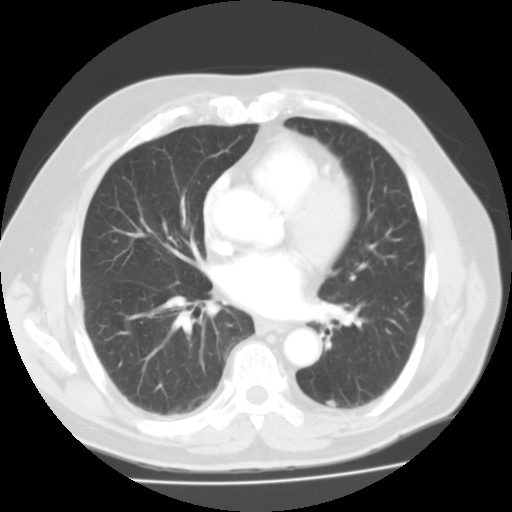
Chest CT, axial plane, 135 kVp, kernel FC01. Slice 69/125 from the bottom of the scan; thickness 3.00 mm; image width 369 mm.
Pulmonary nodule outlined by all four readers; box left=325, top=399, right=337, bottom=408 (the union of the readers' outlines on this slice); longest diameter on this slice 8.6 mm on average over the four outlines (8.4–8.8 mm). Ratings, by the readers' most common answer with dissent counted, for the whole nodule: texture 5/5 (solid) by three of four readers; the rest gave 4/5 (one); margin 4/5 from all four readers; sphericity split among the readers: 2/5 (two), 3/5 (ovoid) (two); calcification absent, all four readers agreeing; internal structure soft tissue, all four readers agreeing; subtlety 3/5 by two of four readers; the rest gave 4/5 (one), 5/5 (one); most readers (three of four) put malignancy likelihood at 3/5, others 2/5 (one). Scale key (1–5): texture non-solid→solid, margin indistinct→circumscribed, sphericity linear→round, subtlety extremely subtle→obvious, malignancy likelihood highly unlikely→highly suspicious of cancer. Box edges are in pixels from the top-left corner of the image.